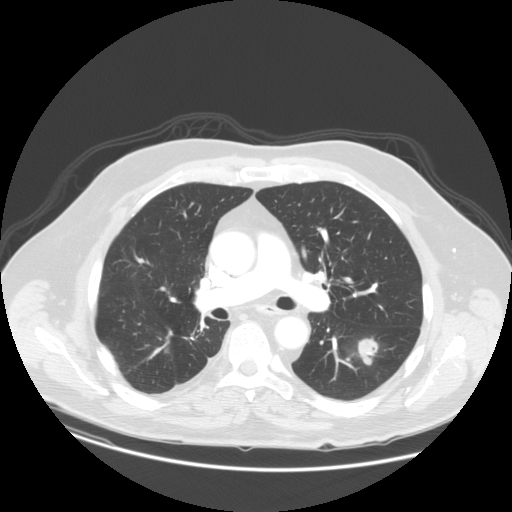
Axial chest CT slice 75 of 140 (counted from the lowest slice); 2.50 mm thick, image width 420 mm. Pulmonary nodule at left=348, top=335, right=380, bottom=366 (box = the union of the readers' outlines on this slice), outlined by all four readers; median longest diameter on this slice 24.6 mm (readers' outlines 22.9–27.5 mm). Ratings, median across the readers with their spread, for the whole nodule: texture 4/5 at the median of four readers, spread 3/5 (part-solid) to 5/5 (solid); median margin 3/5 (readers ranged 3/5 to 4/5); median sphericity 4/5 (readers ranged 3/5 (ovoid) to 5/5 (round)); calcification absent, all four readers agreeing; internal structure soft tissue, all four readers agreeing; subtlety 5/5, all four readers agreeing; median malignancy likelihood 4.5/5 (readers ranged 3–5). Scale key (1–5): texture non-solid→solid, margin indistinct→circumscribed, sphericity linear→round, subtlety extremely subtle→obvious, malignancy likelihood highly unlikely→highly suspicious of cancer. Box edges are in pixels from the top-left corner of the image.
Scan settings: 120 kVp, STANDARD reconstruction kernel.